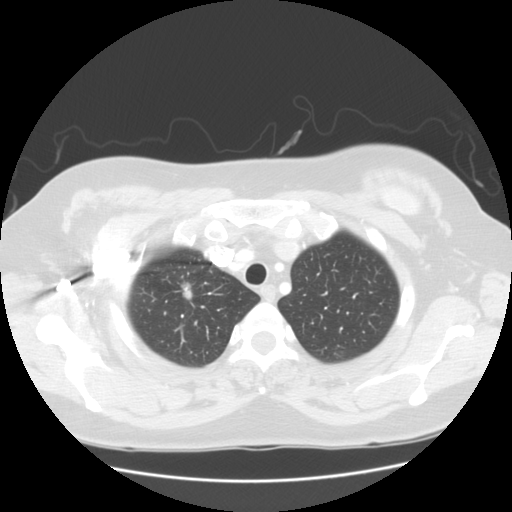
Chest CT, axial plane, 120 kVp, kernel STANDARD. Slice 121/139 from the bottom of the scan; thickness 2.50 mm; image width 360 mm.
Pulmonary nodule, outlined by all four readers. Box on this slice left=181, top=282, right=193, bottom=300, the union of the readers' outlines on this slice; median longest diameter on this slice 13.5 mm (readers' outlines 12.3–13.8 mm). Ratings, median across the readers with their spread, for the whole nodule: median texture 4.5/5 (readers ranged 3/5 (part-solid) to 5/5 (solid)); median margin 4/5 (readers ranged 3/5 to 5/5 (circumscribed)); sphericity 3.5/5 at the median of four readers, spread 3/5 (ovoid) to 5/5 (round); calcification absent, all four readers agreeing; internal structure soft tissue from all four readers; subtlety 5/5 at the median of four readers, spread 4–5; median malignancy likelihood 4.5/5 (readers ranged 3–5). Scale key (1–5): texture non-solid→solid, margin indistinct→circumscribed, sphericity linear→round, subtlety extremely subtle→obvious, malignancy likelihood highly unlikely→highly suspicious of cancer. Box edges are in pixels from the top-left corner of the image.